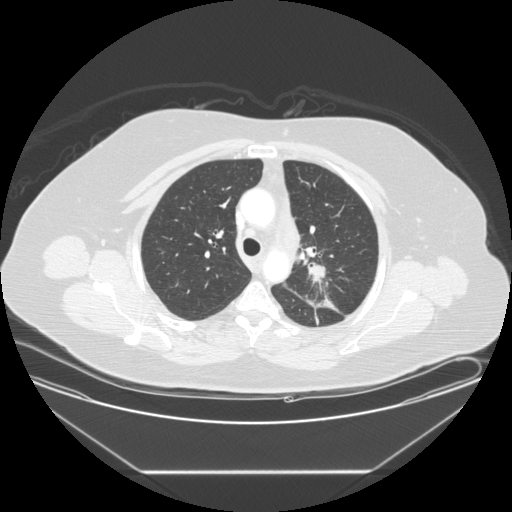
Axial slice 165 of 225 of a chest CT (slice 1 is the lowest), reconstructed with the STANDARD kernel at 120 kVp; 1.25 mm slice thickness and 424 mm image width.
Pulmonary nodule outlined by one of the four readers; box left=309, top=263, right=324, bottom=282 (that reader's outline on this slice); longest diameter on this slice 17.1 mm. Ratings by that reader, for the whole nodule: texture 5/5 (solid); margin 2/5; sphericity 3/5 (ovoid); calcification absent; internal structure soft tissue; subtlety 5/5; malignancy likelihood 5/5. Scale key (1–5): texture non-solid→solid, margin indistinct→circumscribed, sphericity linear→round, subtlety extremely subtle→obvious, malignancy likelihood highly unlikely→highly suspicious of cancer. Box edges are in pixels from the top-left corner of the image.